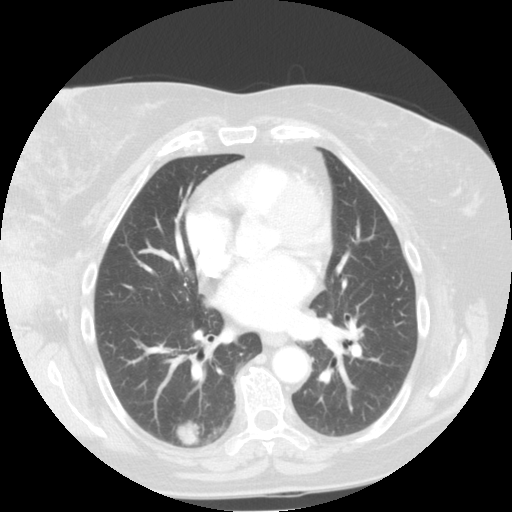
One axial slice (63 of 113, counting up from the lowest) of a chest CT acquired at 120 kVp with the STANDARD kernel; the image is 360 mm wide and the slice is 2.50 mm thick.
Pulmonary nodule at left=174, top=419, right=201, bottom=445 (box = the union of the readers' outlines on this slice), outlined by all four readers; longest diameter on this slice 19.1 mm on average over the four outlines (17.5–21.3 mm). The readers' prevailing ratings and who disagreed, for the whole nodule: texture 5/5 (solid) from all four readers; margin 4/5 by three of four readers; the rest gave 5/5 (circumscribed) (one); sphericity 5/5 (round) by two of four readers; the rest gave 3/5 (ovoid) (one), 4/5 (one); calcification absent, all four readers agreeing; internal structure soft tissue, all four readers agreeing; subtlety 5/5 from all four readers; malignancy likelihood 4/5 by two of four readers; the rest gave 2/5 (one), 5/5 (one). Scale key (1–5): texture non-solid→solid, margin indistinct→circumscribed, sphericity linear→round, subtlety extremely subtle→obvious, malignancy likelihood highly unlikely→highly suspicious of cancer. Box edges are in pixels from the top-left corner of the image.